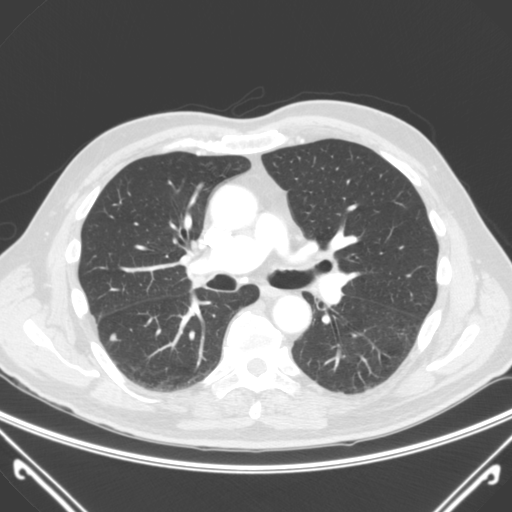
Chest CT, axial plane, 120 kVp, kernel B. Slice 148/285 from the bottom of the scan; thickness 2.00 mm; image width 383 mm.
Pulmonary nodule, outlined by all four readers. Box on this slice left=108, top=333, right=117, bottom=342, the union of the readers' outlines on this slice; longest diameter on this slice 6.6 mm on average over the four outlines (5.4–7.5 mm). The readers' prevailing ratings and who disagreed, for the whole nodule: texture 5/5 (solid) by three of four readers; the rest gave 4/5 (one); most readers (three of four) put margin at 5/5 (circumscribed), others 4/5 (one); sphericity 5/5 (round) by two of four readers; the rest gave 2/5 (one), 4/5 (one); calcification absent from all four readers; internal structure soft tissue, all four readers agreeing; subtlety split among the readers: 2/5 (one), 3/5 (one), 4/5 (one), 5/5 (one); malignancy likelihood split among the readers: 2/5 (two), 4/5 (two). Scale key (1–5): texture non-solid→solid, margin indistinct→circumscribed, sphericity linear→round, subtlety extremely subtle→obvious, malignancy likelihood highly unlikely→highly suspicious of cancer. Box edges are in pixels from the top-left corner of the image.